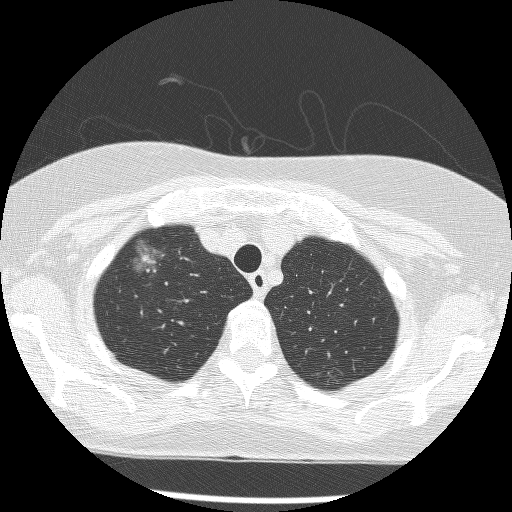
Chest CT, axial plane, 120 kVp, kernel BONE. Slice 207/241 from the bottom of the scan; thickness 1.25 mm; image width 300 mm.
Pulmonary nodule at left=132, top=239, right=166, bottom=274 (box = the union of the readers' outlines on this slice), outlined by all four readers; median longest diameter on this slice 22.2 mm (readers' outlines 19.9–22.6 mm). Ratings, median across the readers with their spread, for the whole nodule: texture 1.5/5 at the median of four readers, spread 1/5 (non-solid) to 2/5; median margin 2/5 (readers ranged 2/5 to 3/5); sphericity 3/5 (ovoid) at the median of four readers, spread 2/5 to 4/5; calcification absent, all four readers agreeing; internal structure soft tissue, all four readers agreeing; median subtlety 4.5/5 (readers ranged 4–5); median malignancy likelihood 5/5 (readers ranged 3–5). Scale key (1–5): texture non-solid→solid, margin indistinct→circumscribed, sphericity linear→round, subtlety extremely subtle→obvious, malignancy likelihood highly unlikely→highly suspicious of cancer. Box edges are in pixels from the top-left corner of the image.